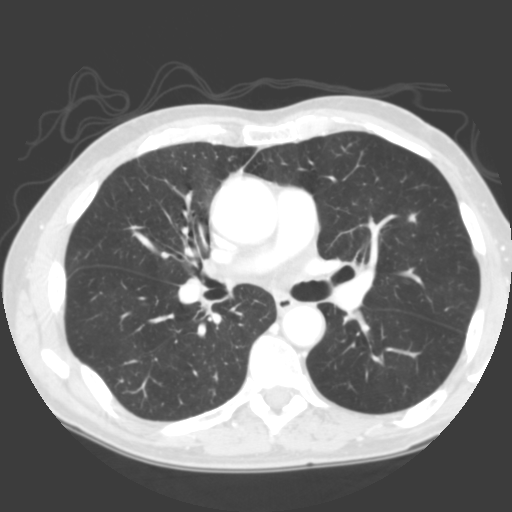
Slice 184/335 of a chest CT, counting up from the lowest; image width 319 mm, slice thickness 2.00 mm. Pulmonary nodule outlined by three of the four readers; box left=404, top=213, right=419, bottom=225 (the union of the readers' outlines on this slice); longest diameter on this slice 8.7 mm on average over the three outlines (7.5–10.0 mm). The readers' prevailing ratings and who disagreed, for the whole nodule: most readers (two of three) put texture at 4/5, others 5/5 (solid) (one); margin split among the readers: 2/5 (one), 3/5 (one), 4/5 (one); sphericity 3/5 (ovoid) by two of three readers; the rest gave 4/5 (one); calcification absent, all three readers agreeing; internal structure soft tissue from all three readers; subtlety 3/5 by two of three readers; the rest gave 5/5 (one); malignancy likelihood split among the readers: 2/5 (one), 3/5 (one), 4/5 (one). Scale key (1–5): texture non-solid→solid, margin indistinct→circumscribed, sphericity linear→round, subtlety extremely subtle→obvious, malignancy likelihood highly unlikely→highly suspicious of cancer. Box edges are in pixels from the top-left corner of the image.
Tube voltage 120 kVp; convolution kernel B.